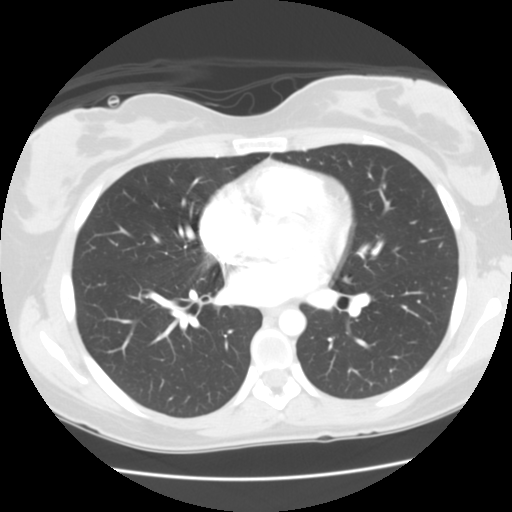
One axial slice (79 of 133, counting up from the lowest) of a chest CT acquired at 120 kVp with the STANDARD kernel; the image is 320 mm wide and the slice is 2.50 mm thick.
This slice carries no reader outline of a nodule 3 mm or larger.